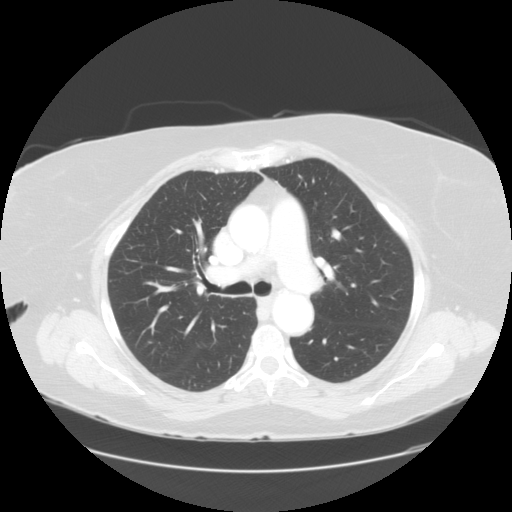
Axial chest CT slice 93 of 133 (counted from the lowest slice); tube voltage 120 kVp, convolution kernel STANDARD; slices 2.50 mm thick, image width 400 mm.
This slice carries no reader outline of a nodule 3 mm or larger.